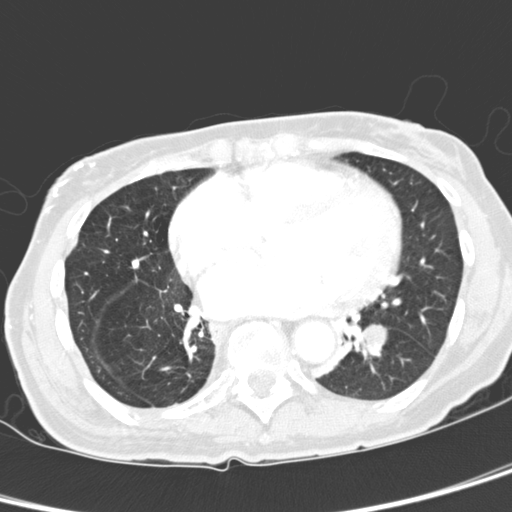
Axial chest CT slice 148 of 321 (counted from the lowest slice); 2.00 mm thick, image width 285 mm. Pulmonary nodule at left=362, top=324, right=387, bottom=353 (box = the union of the readers' outlines on this slice), outlined by all four readers; the four outlines give a longest diameter on this slice between 14.7 and 16.7 mm. The readers' ratings, as ranges where they differ, for the whole nodule: texture from 4/5 to 5/5 (solid) across the four readers; margin from 3/5 to 5/5 (circumscribed) across the four readers; sphericity from 4/5 to 5/5 (round) across the four readers; calcification absent, all four readers agreeing; internal structure soft tissue from all four readers; subtlety from 4/5 to 5/5 across the four readers; malignancy likelihood from 2/5 to 5/5 across the four readers. Scale key (1–5): texture non-solid→solid, margin indistinct→circumscribed, sphericity linear→round, subtlety extremely subtle→obvious, malignancy likelihood highly unlikely→highly suspicious of cancer. Box edges are in pixels from the top-left corner of the image.
Tube voltage 120 kVp; convolution kernel D.